Axial chest CT slice 104 of 202 (counted from the lowest slice); tube voltage 120 kVp, convolution kernel B30f; slices 2.00 mm thick, image width 290 mm.
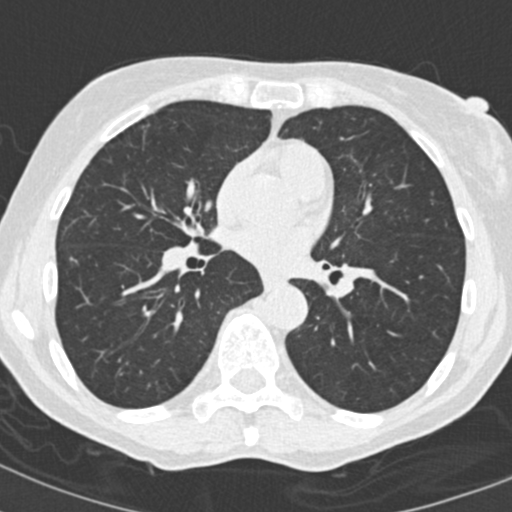
Pulmonary nodule, outlined by two of the four readers. Box on this slice left=69, top=258, right=79, bottom=265, the union of the readers' outlines on this slice; longest diameter on this slice 6.1 mm on average over the two outlines (5.3–6.9 mm). The readers' prevailing ratings and who disagreed, for the whole nodule: texture split among the readers: 3/5 (part-solid) (one), 4/5 (one); margin split among the readers: 3/5 (one), 5/5 (circumscribed) (one); sphericity split among the readers: 2/5 (one), 4/5 (one); calcification absent from both readers; internal structure soft tissue, both readers agreeing; subtlety 3/5 from both readers; malignancy likelihood split among the readers: 2/5 (one), 3/5 (one). Scale key (1–5): texture non-solid→solid, margin indistinct→circumscribed, sphericity linear→round, subtlety extremely subtle→obvious, malignancy likelihood highly unlikely→highly suspicious of cancer. Box edges are in pixels from the top-left corner of the image.